Axial chest CT slice 67 of 264 (counted from the lowest slice); tube voltage 120 kVp, convolution kernel BONE; slices 1.25 mm thick, image width 360 mm.
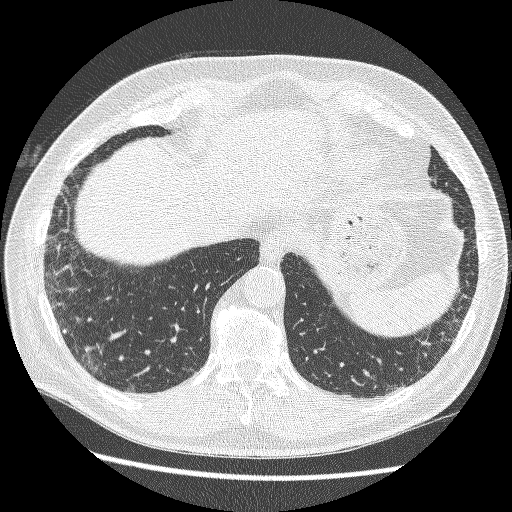
Pulmonary nodule, outlined by all four readers. Box on this slice left=62, top=329, right=67, bottom=334, the union of the readers' outlines on this slice; the four outlines give a longest diameter on this slice between 2.9 and 4.5 mm. Ratings across the readers, for the whole nodule: texture 5/5 (solid), all four readers agreeing; margin 5/5 (circumscribed), all four readers agreeing; sphericity from 4/5 to 5/5 (round) across the four readers; calcification solid calcification from all four readers; internal structure soft tissue from all four readers; subtlety from 3/5 to 5/5 across the four readers; malignancy likelihood 1/5 from all four readers. Scale key (1–5): texture non-solid→solid, margin indistinct→circumscribed, sphericity linear→round, subtlety extremely subtle→obvious, malignancy likelihood highly unlikely→highly suspicious of cancer. Box edges are in pixels from the top-left corner of the image.